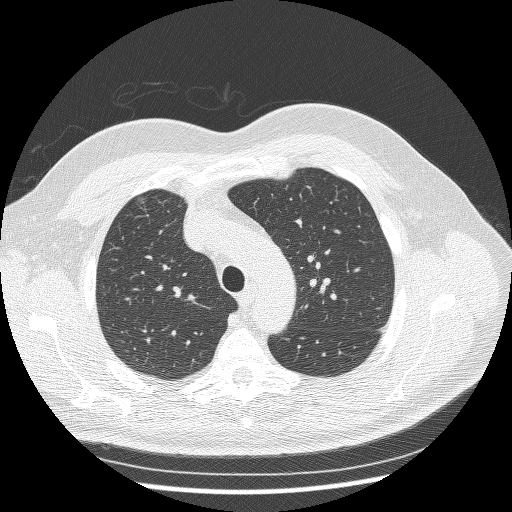
Axial chest CT slice 197 of 250 (counted from the lowest slice); tube voltage 120 kVp, convolution kernel BONE; slices 1.25 mm thick, image width 369 mm.
Pulmonary nodule at left=134, top=196, right=148, bottom=205 (box = the union of the readers' outlines on this slice), outlined by three of the four readers; longest diameter on this slice 7.4–10.3 mm across the three outlines. The readers' ratings, as ranges where they differ, for the whole nodule: texture 1/5 (non-solid) from all three readers; margin from 1/5 (indistinct) to 2/5 across the three readers; sphericity from 2/5 to 3/5 (ovoid) across the three readers; calcification absent from all three readers; internal structure soft tissue, all three readers agreeing; subtlety from 1/5 to 3/5 across the three readers; malignancy likelihood 3–4/5 (the readers disagree). Scale key (1–5): texture non-solid→solid, margin indistinct→circumscribed, sphericity linear→round, subtlety extremely subtle→obvious, malignancy likelihood highly unlikely→highly suspicious of cancer. Box edges are in pixels from the top-left corner of the image.